One axial slice (43 of 121, counting up from the lowest) of a chest CT acquired at 120 kVp with the STANDARD kernel; the image is 340 mm wide and the slice is 2.50 mm thick.
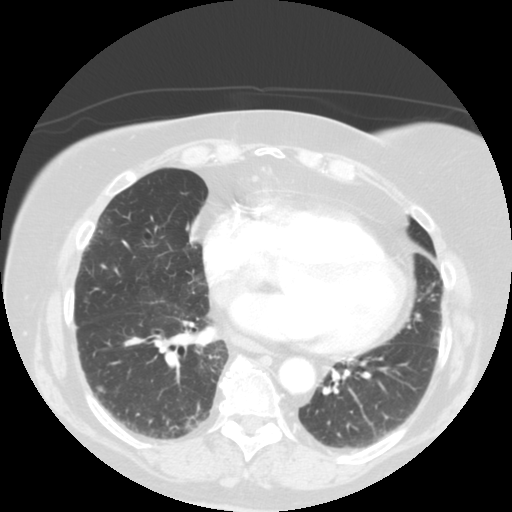
Pulmonary nodule, outlined by all four readers. Box on this slice left=96, top=384, right=105, bottom=393, the union of the readers' outlines on this slice; longest diameter on this slice 5.9 mm on average over the four outlines (4.8–6.6 mm). The readers' prevailing ratings and who disagreed, for the whole nodule: texture 5/5 (solid) by two of four readers; the rest gave 2/5 (one), 4/5 (one); margin 5/5 (circumscribed) by two of four readers; the rest gave 3/5 (one), 4/5 (one); sphericity 3/5 (ovoid) by three of four readers; the rest gave 5/5 (round) (one); calcification absent, all four readers agreeing; internal structure soft tissue from all four readers; subtlety 4/5 by two of four readers; the rest gave 2/5 (one), 3/5 (one); malignancy likelihood 3/5 by three of four readers; the rest gave 2/5 (one). Scale key (1–5): texture non-solid→solid, margin indistinct→circumscribed, sphericity linear→round, subtlety extremely subtle→obvious, malignancy likelihood highly unlikely→highly suspicious of cancer. Box edges are in pixels from the top-left corner of the image.